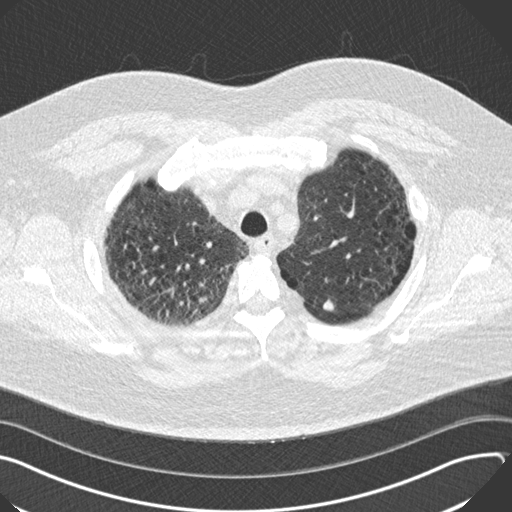
This is axial slice 154 of 187 (slice 1 is the lowest) of a chest CT; the image is 380 mm wide and the slice is 2.00 mm thick. Pulmonary nodule at left=321, top=298, right=335, bottom=312 (box = the union of the readers' outlines on this slice), outlined by all four readers; the four outlines give a longest diameter on this slice between 9.6 and 11.7 mm. Ratings across the readers, for the whole nodule: texture from 4/5 to 5/5 (solid) across the four readers; margin from 4/5 to 5/5 (circumscribed) across the four readers; sphericity 4/5, all four readers agreeing; calcification absent, all four readers agreeing; internal structure soft tissue from all four readers; subtlety from 3/5 to 5/5 across the four readers; malignancy likelihood 2–4/5 (the readers disagree). Scale key (1–5): texture non-solid→solid, margin indistinct→circumscribed, sphericity linear→round, subtlety extremely subtle→obvious, malignancy likelihood highly unlikely→highly suspicious of cancer. Box edges are in pixels from the top-left corner of the image.
Acquired at 120 kVp and reconstructed with the B30f kernel.